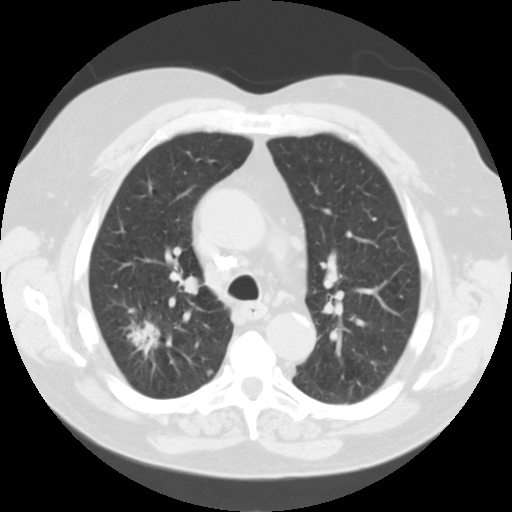
Slice 80/115 of a chest CT, counting up from the lowest; image width 369 mm, slice thickness 3.00 mm. Pulmonary nodule at left=205, top=369, right=214, bottom=377 (box = the union of the readers' outlines on this slice), outlined by two of the four readers; median longest diameter on this slice 6.7 mm (readers' outlines 6.2–7.2 mm). Ratings, median across the readers with their spread, for the whole nodule: texture 4/5 from both readers; margin 3.5/5 at the median of two readers, spread 3/5 to 4/5; sphericity 3.5/5 at the median of two readers, spread 3/5 (ovoid) to 4/5; calcification absent, both readers agreeing; internal structure soft tissue, both readers agreeing; subtlety 3.5/5 at the median of two readers, spread 2–5; median malignancy likelihood 2.5/5 (readers ranged 2–3). Scale key (1–5): texture non-solid→solid, margin indistinct→circumscribed, sphericity linear→round, subtlety extremely subtle→obvious, malignancy likelihood highly unlikely→highly suspicious of cancer. Box edges are in pixels from the top-left corner of the image.
Scan settings: 135 kVp, FC01 reconstruction kernel.